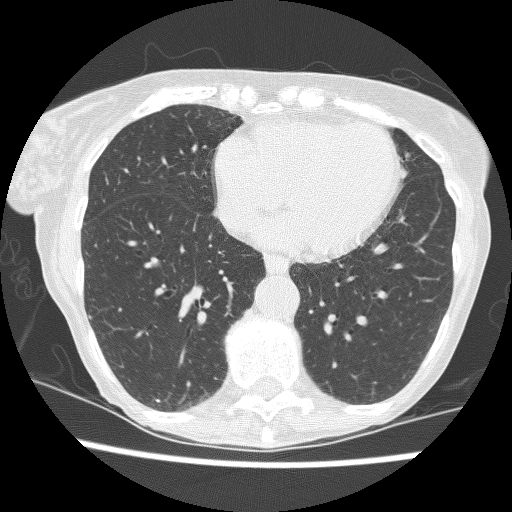
Axial slice 91 of 240 of a chest CT (slice 1 is the lowest), reconstructed with the BONE kernel at 120 kVp; 1.25 mm slice thickness and 290 mm image width.
Pulmonary nodule, outlined by one of the four readers. Box on this slice left=88, top=315, right=92, bottom=319, that reader's outline on this slice; longest diameter on this slice 3.2 mm. That reader's ratings, for the whole nodule: texture 5/5 (solid); margin 5/5 (circumscribed); sphericity 3/5 (ovoid); calcification solid calcification; internal structure soft tissue; subtlety 4/5; malignancy likelihood 1/5. Scale key (1–5): texture non-solid→solid, margin indistinct→circumscribed, sphericity linear→round, subtlety extremely subtle→obvious, malignancy likelihood highly unlikely→highly suspicious of cancer. Box edges are in pixels from the top-left corner of the image.